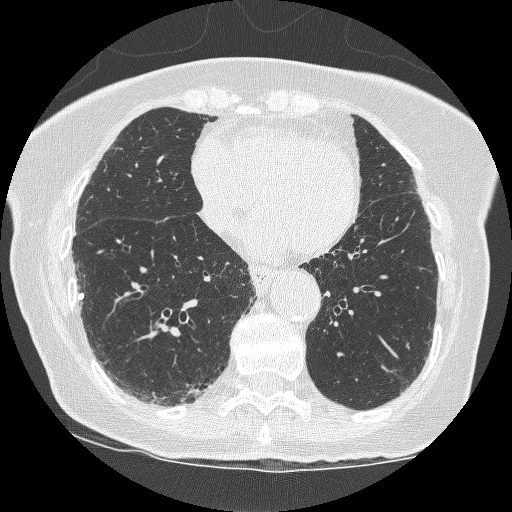
This is axial slice 103 of 261 (slice 1 is the lowest) of a chest CT; the image is 300 mm wide and the slice is 1.25 mm thick. Pulmonary nodule outlined by all four readers; box left=77, top=292, right=85, bottom=300 (the union of the readers' outlines on this slice); longest diameter on this slice 4.9 mm on average over the four outlines (4.1–5.2 mm). The readers' prevailing ratings and who disagreed, for the whole nodule: texture 5/5 (solid) from all four readers; margin 5/5 (circumscribed), all four readers agreeing; sphericity split among the readers: 4/5 (two), 5/5 (round) (two); calcification solid calcification by three of four readers, absent (one); internal structure soft tissue, all four readers agreeing; subtlety 3/5 by two of four readers; the rest gave 4/5 (one), 5/5 (one); malignancy likelihood 1/5 from all four readers. Scale key (1–5): texture non-solid→solid, margin indistinct→circumscribed, sphericity linear→round, subtlety extremely subtle→obvious, malignancy likelihood highly unlikely→highly suspicious of cancer. Box edges are in pixels from the top-left corner of the image.
Tube voltage 120 kVp; convolution kernel BONE.